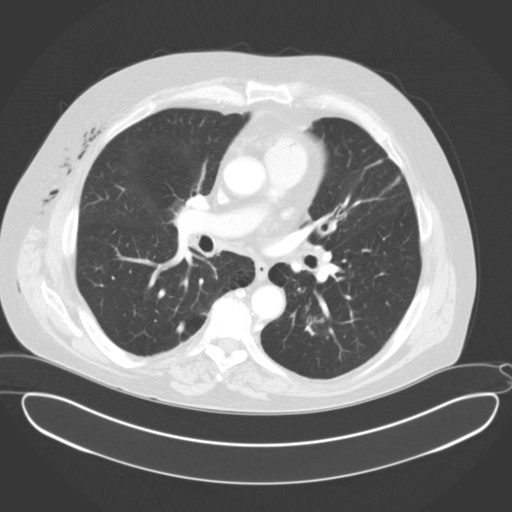
Slice 100/153 of a chest CT, counting up from the lowest; image width 428 mm, slice thickness 3.00 mm. Pulmonary nodule outlined by two of the four readers; box left=177, top=323, right=184, bottom=333 (the union of the readers' outlines on this slice); longest diameter on this slice 8.2 mm on average over the two outlines (7.5–9.0 mm). The readers' prevailing ratings and who disagreed, for the whole nodule: texture 5/5 (solid), both readers agreeing; margin 4/5 from both readers; sphericity 3/5 (ovoid) from both readers; calcification absent, both readers agreeing; internal structure soft tissue, both readers agreeing; subtlety 4/5 from both readers; malignancy likelihood split among the readers: 1/5 (one), 3/5 (one). Scale key (1–5): texture non-solid→solid, margin indistinct→circumscribed, sphericity linear→round, subtlety extremely subtle→obvious, malignancy likelihood highly unlikely→highly suspicious of cancer. Box edges are in pixels from the top-left corner of the image.
Acquired at 120 kVp and reconstructed with the B31f kernel.